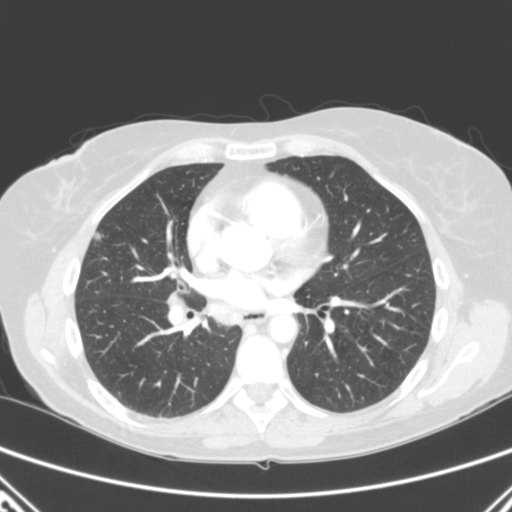
One axial slice (138 of 280, counting up from the lowest) of a chest CT acquired at 120 kVp with the B kernel; the image is 346 mm wide and the slice is 2.00 mm thick.
Pulmonary nodule outlined by all four readers; box left=94, top=233, right=103, bottom=240 (the union of the readers' outlines on this slice); longest diameter on this slice 4.3–6.4 mm across the four outlines. The readers' ratings, as ranges where they differ, for the whole nodule: texture from 4/5 to 5/5 (solid) across the four readers; margin from 4/5 to 5/5 (circumscribed) across the four readers; sphericity from 3/5 (ovoid) to 5/5 (round) across the four readers; calcification absent from all four readers; internal structure soft tissue from all four readers; subtlety from 4/5 to 5/5 across the four readers; malignancy likelihood 3–4/5 (the readers disagree). Scale key (1–5): texture non-solid→solid, margin indistinct→circumscribed, sphericity linear→round, subtlety extremely subtle→obvious, malignancy likelihood highly unlikely→highly suspicious of cancer. Box edges are in pixels from the top-left corner of the image.